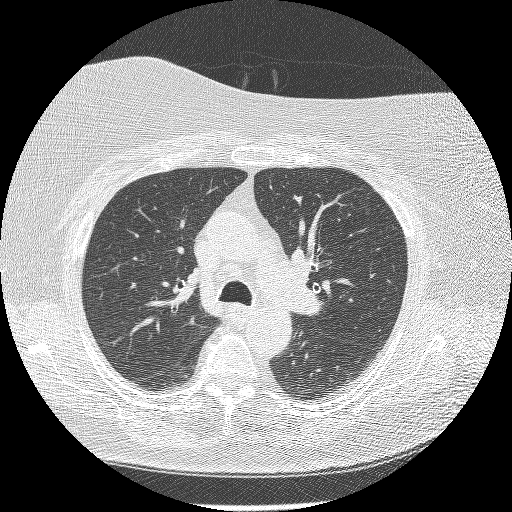
Chest CT, axial plane, 120 kVp, kernel BONE. Slice 159/213 from the bottom of the scan; thickness 1.25 mm; image width 331 mm.
None of the four readers outlined a nodule of 3 mm or more on this slice.